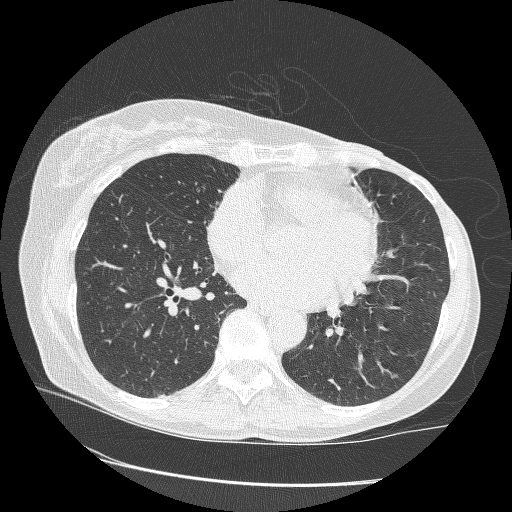
Axial slice 131 of 265 of a chest CT (slice 1 is the lowest), reconstructed with the BONE kernel at 120 kVp; 1.25 mm slice thickness and 340 mm image width.
Pulmonary nodule outlined by three of the four readers; box left=158, top=393, right=166, bottom=398 (the union of the readers' outlines on this slice); median longest diameter on this slice 4.5 mm (readers' outlines 4.2–5.1 mm). Ratings, median across the readers with their spread, for the whole nodule: texture 5/5 (solid), all three readers agreeing; median margin 5/5 (circumscribed) (readers ranged 4/5 to 5/5 (circumscribed)); median sphericity 3/5 (ovoid) (readers ranged 2/5 to 3/5 (ovoid)); calcification absent from all three readers; internal structure soft tissue from all three readers; subtlety 4/5 from all three readers; malignancy likelihood 3/5 at the median of three readers, spread 2–3. Scale key (1–5): texture non-solid→solid, margin indistinct→circumscribed, sphericity linear→round, subtlety extremely subtle→obvious, malignancy likelihood highly unlikely→highly suspicious of cancer. Box edges are in pixels from the top-left corner of the image.